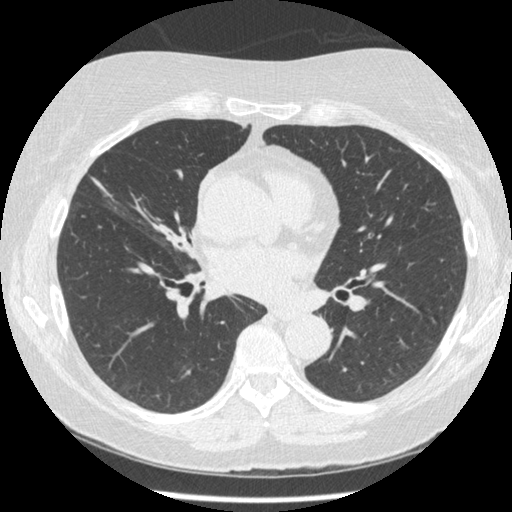
Axial chest CT slice 241 of 484 (counted from the lowest slice); 1.25 mm thick, image width 340 mm. The readers outlined no nodule of 3 mm or more on this slice.
Scan settings: 120 kVp, STANDARD reconstruction kernel.